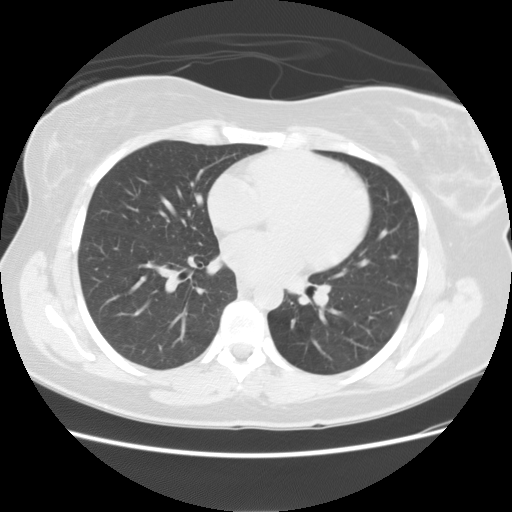
Axial slice 71 of 127 of a chest CT (slice 1 is the lowest), reconstructed with the STANDARD kernel at 120 kVp; 2.50 mm slice thickness and 360 mm image width.
No nodule of 3 mm or larger was outlined by any of the four readers on this slice.